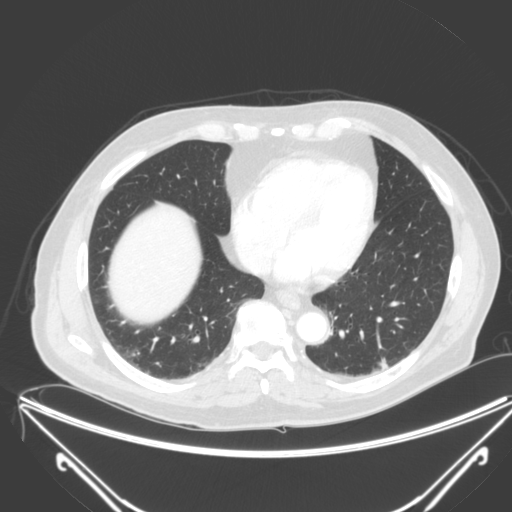
Axial chest CT slice 75 of 250 (counted from the lowest slice); tube voltage 120 kVp, convolution kernel B; slices 2.00 mm thick, image width 427 mm.
Pulmonary nodule, outlined by all four readers. Box on this slice left=377, top=357, right=389, bottom=370, the union of the readers' outlines on this slice; median longest diameter on this slice 10.7 mm (readers' outlines 8.7–11.6 mm). Ratings, median across the readers with their spread, for the whole nodule: texture 4.5/5 at the median of four readers, spread 4/5 to 5/5 (solid); margin 3/5 at the median of four readers, spread 2/5 to 4/5; sphericity 3/5 (ovoid) at the median of four readers, spread 3/5 (ovoid) to 5/5 (round); calcification absent, all four readers agreeing; internal structure soft tissue from all four readers; subtlety 5/5 from all four readers; malignancy likelihood 3.5/5 at the median of four readers, spread 3–5. Scale key (1–5): texture non-solid→solid, margin indistinct→circumscribed, sphericity linear→round, subtlety extremely subtle→obvious, malignancy likelihood highly unlikely→highly suspicious of cancer. Box edges are in pixels from the top-left corner of the image.